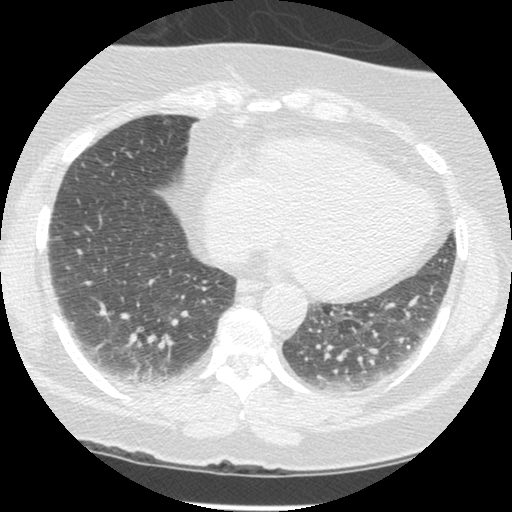
One axial slice (105 of 381, counting up from the lowest) of a chest CT acquired at 120 kVp with the STANDARD kernel; the image is 320 mm wide and the slice is 1.25 mm thick.
Pulmonary nodule at left=165, top=120, right=169, bottom=124 (box = that reader's outline on this slice), outlined by one of the four readers; longest diameter on this slice 3.1 mm. Ratings by that reader, for the whole nodule: texture 4/5; margin 5/5 (circumscribed); sphericity 5/5 (round); calcification absent; internal structure soft tissue; subtlety 1/5; malignancy likelihood 2/5. Scale key (1–5): texture non-solid→solid, margin indistinct→circumscribed, sphericity linear→round, subtlety extremely subtle→obvious, malignancy likelihood highly unlikely→highly suspicious of cancer. Box edges are in pixels from the top-left corner of the image.